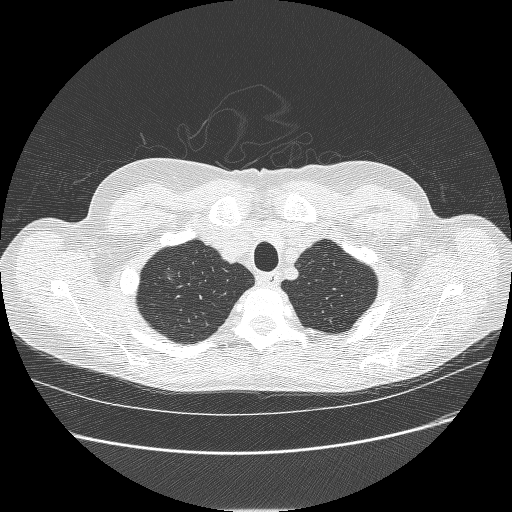
Axial chest CT slice 217 of 238 (counted from the lowest slice); tube voltage 120 kVp, convolution kernel BONE; slices 1.25 mm thick, image width 360 mm.
Pulmonary nodule outlined by two of the four readers; box left=161, top=271, right=177, bottom=285 (the union of the readers' outlines on this slice); the two outlines give a longest diameter on this slice between 6.3 and 12.6 mm. Ratings across the readers, for the whole nodule: texture 1/5 (non-solid), both readers agreeing; margin 1/5 (indistinct) from both readers; sphericity 4/5, both readers agreeing; calcification absent, both readers agreeing; internal structure soft tissue from both readers; subtlety 1/5, both readers agreeing; malignancy likelihood 3/5 from both readers. Scale key (1–5): texture non-solid→solid, margin indistinct→circumscribed, sphericity linear→round, subtlety extremely subtle→obvious, malignancy likelihood highly unlikely→highly suspicious of cancer. Box edges are in pixels from the top-left corner of the image.